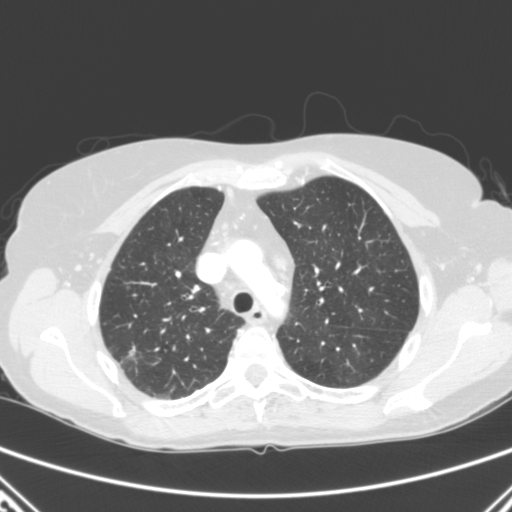
Chest CT, axial plane, 120 kVp, kernel B. Slice 202/280 from the bottom of the scan; thickness 2.00 mm; image width 346 mm.
Pulmonary nodule at left=122, top=347, right=139, bottom=364 (box = the union of the readers' outlines on this slice), outlined three times (the source holds two more outlines, not used); median longest diameter on this slice 9.4 mm (readers' outlines 8.4–12.9 mm). Median ratings and the readers' spread, for the whole nodule: median texture 5/5 (solid) (readers ranged 4/5 to 5/5 (solid)); margin 3/5 at the median of three readers, spread 3/5 to 4/5; median sphericity 3/5 (ovoid) (readers ranged 2/5 to 5/5 (round)); calcification absent, all three readers agreeing; internal structure soft tissue, all three readers agreeing; subtlety 5/5 from all three readers; malignancy likelihood 5/5 at the median of three readers, spread 4–5. Scale key (1–5): texture non-solid→solid, margin indistinct→circumscribed, sphericity linear→round, subtlety extremely subtle→obvious, malignancy likelihood highly unlikely→highly suspicious of cancer. Box edges are in pixels from the top-left corner of the image.